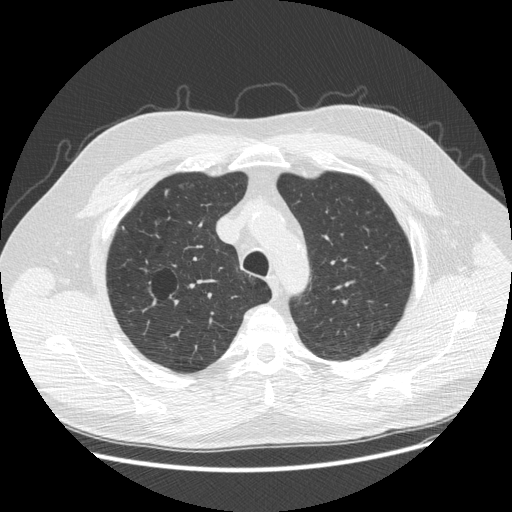
Slice 380/481 of a chest CT, counting up from the lowest; image width 380 mm, slice thickness 1.25 mm. Pulmonary nodule outlined by two of the four readers; box left=164, top=188, right=170, bottom=198 (the union of the readers' outlines on this slice); median longest diameter on this slice 7.0 mm (readers' outlines 6.6–7.3 mm). Ratings, median across the readers with their spread, for the whole nodule: median texture 3.5/5 (readers ranged 3/5 (part-solid) to 4/5); margin 3/5 at the median of two readers, spread 2/5 to 4/5; median sphericity 2.5/5 (readers ranged 2/5 to 3/5 (ovoid)); calcification absent from both readers; internal structure soft tissue, both readers agreeing; subtlety 2/5 at the median of two readers, spread 1–3; median malignancy likelihood 3/5 (readers ranged 2–4). Scale key (1–5): texture non-solid→solid, margin indistinct→circumscribed, sphericity linear→round, subtlety extremely subtle→obvious, malignancy likelihood highly unlikely→highly suspicious of cancer. Box edges are in pixels from the top-left corner of the image.
Acquired at 120 kVp and reconstructed with the STANDARD kernel.